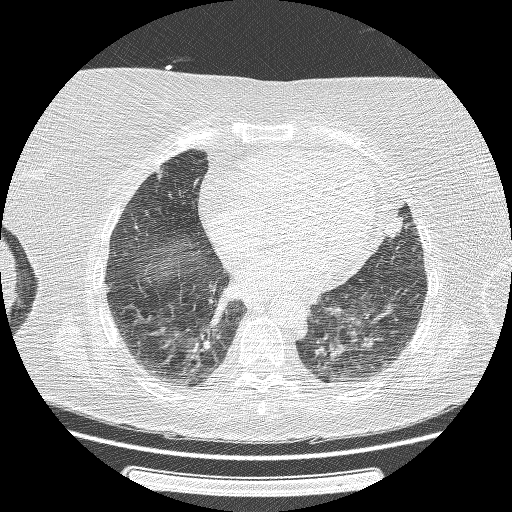
One axial slice (52 of 162, counting up from the lowest) of a chest CT acquired at 120 kVp with the BONE kernel; the image is 360 mm wide and the slice is 1.25 mm thick.
Two pulmonary nodules on this slice, listed from the image's left to its right. (1) Pulmonary nodule, outlined by all four readers, three of them on this slice. Box on this slice left=157, top=168, right=167, bottom=180, the union of the readers' outlines on this slice; median longest diameter on this slice 7.3 mm (readers' outlines 4.7–9.1 mm). Ratings, median across the readers with their spread, for the whole nodule: texture 5/5 (solid) from all four readers; margin 4/5 from all four readers; sphericity 4/5 at the median of four readers, spread 3/5 (ovoid) to 4/5; calcification: absent (three), solid calcification (one); internal structure soft tissue from all four readers; median subtlety 4.5/5 (readers ranged 4–5); malignancy likelihood 3/5 at the median of four readers, spread 1–3. (2) Pulmonary nodule, outlined by two of the four readers. Box on this slice left=385, top=214, right=404, bottom=239, the union of the readers' outlines on this slice; median longest diameter on this slice 16.9 mm (readers' outlines 14.9–18.9 mm). Median ratings and the readers' spread, for the whole nodule: texture 5/5 (solid) from both readers; margin 3.5/5 at the median of two readers, spread 3/5 to 4/5; median sphericity 3.5/5 (readers ranged 3/5 (ovoid) to 4/5); calcification absent, both readers agreeing; internal structure soft tissue, both readers agreeing; median subtlety 4.5/5 (readers ranged 4–5); malignancy likelihood 3/5 from both readers. Scale key (1–5): texture non-solid→solid, margin indistinct→circumscribed, sphericity linear→round, subtlety extremely subtle→obvious, malignancy likelihood highly unlikely→highly suspicious of cancer. Box edges are in pixels from the top-left corner of the image.